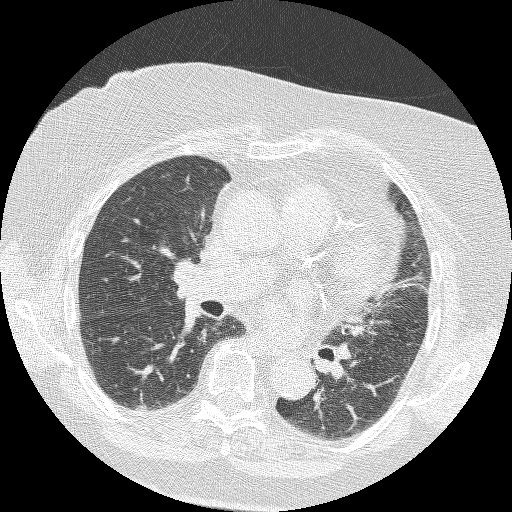
Chest CT, axial plane, 120 kVp, kernel BONE. Slice 147/235 from the bottom of the scan; thickness 1.25 mm; image width 320 mm.
Pulmonary nodule at left=135, top=405, right=146, bottom=411 (box = the one reader's outline on this slice), outlined by two of the four readers, one of them on this slice; longest diameter on this slice 7.6 mm. The readers' prevailing ratings and who disagreed, for the whole nodule: texture 5/5 (solid) from both readers; margin split among the readers: 2/5 (one), 5/5 (circumscribed) (one); sphericity split among the readers: 1/5 (linear) (one), 2/5 (one); calcification absent, both readers agreeing; internal structure soft tissue, both readers agreeing; subtlety 5/5, both readers agreeing; malignancy likelihood 3/5, both readers agreeing. Scale key (1–5): texture non-solid→solid, margin indistinct→circumscribed, sphericity linear→round, subtlety extremely subtle→obvious, malignancy likelihood highly unlikely→highly suspicious of cancer. Box edges are in pixels from the top-left corner of the image.